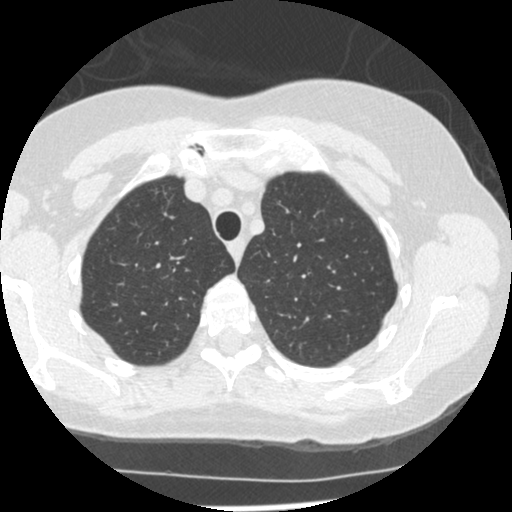
Axial chest CT slice 372 of 465 (counted from the lowest slice); 1.25 mm thick, image width 300 mm. Pulmonary nodule at left=120, top=257, right=123, bottom=261 (box = the one reader's outline on this slice), outlined by two of the four readers, one of them on this slice; longest diameter on this slice 2.9 mm. The readers' ratings, as ranges where they differ, for the whole nodule: texture from 1/5 (non-solid) to 3/5 (part-solid) across the two readers; margin from 1/5 (indistinct) to 4/5 across the two readers; sphericity from 3/5 (ovoid) to 4/5 across the two readers; calcification absent from both readers; internal structure soft tissue from both readers; subtlety 3–5/5 (the readers disagree); malignancy likelihood 3/5 from both readers. Scale key (1–5): texture non-solid→solid, margin indistinct→circumscribed, sphericity linear→round, subtlety extremely subtle→obvious, malignancy likelihood highly unlikely→highly suspicious of cancer. Box edges are in pixels from the top-left corner of the image.
Tube voltage 120 kVp; convolution kernel STANDARD.